One axial slice (215 of 290, counting up from the lowest) of a chest CT acquired at 120 kVp with the B kernel; the image is 327 mm wide and the slice is 2.00 mm thick.
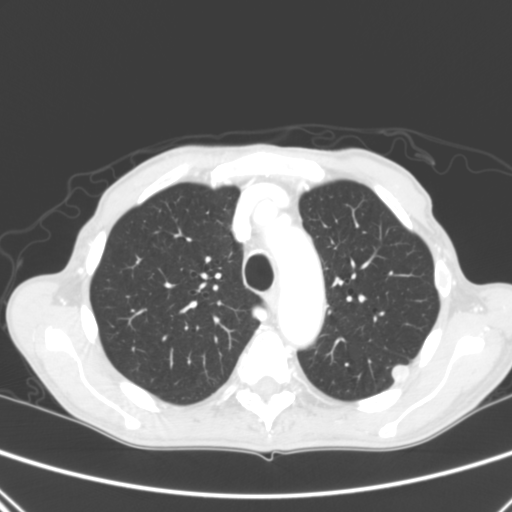
Pulmonary nodule outlined by all four readers; box left=390, top=364, right=410, bottom=383 (the union of the readers' outlines on this slice); longest diameter on this slice 12.4–13.1 mm across the four outlines. Ratings across the readers, for the whole nodule: texture from 4/5 to 5/5 (solid) across the four readers; margin from 4/5 to 5/5 (circumscribed) across the four readers; sphericity from 3/5 (ovoid) to 5/5 (round) across the four readers; calcification: absent (three), laminated calcification (one); internal structure soft tissue from all four readers; subtlety rated between 4 and 5 out of 5 by the four readers; malignancy likelihood 2–5/5 (the readers disagree). Scale key (1–5): texture non-solid→solid, margin indistinct→circumscribed, sphericity linear→round, subtlety extremely subtle→obvious, malignancy likelihood highly unlikely→highly suspicious of cancer. Box edges are in pixels from the top-left corner of the image.